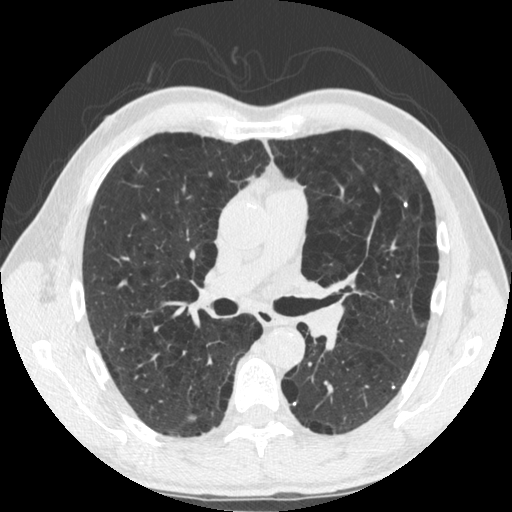
Axial slice 309 of 535 of a chest CT (slice 1 is the lowest), reconstructed with the STANDARD kernel at 120 kVp; 1.25 mm slice thickness and 340 mm image width.
Pulmonary nodule at left=186, top=414, right=197, bottom=421 (box = the union of the readers' outlines on this slice), outlined by all four readers; longest diameter on this slice 4.7 mm on average over the four outlines (0.9–7.2 mm). The readers' prevailing ratings and who disagreed, for the whole nodule: texture 5/5 (solid), all four readers agreeing; margin 5/5 (circumscribed), all four readers agreeing; sphericity 5/5 (round) by two of four readers; the rest gave 3/5 (ovoid) (one), 4/5 (one); calcification absent by three of four readers, laminated calcification (one); internal structure soft tissue, all four readers agreeing; subtlety 5/5 from all four readers; malignancy likelihood 1/5 by two of four readers; the rest gave 4/5 (one), 5/5 (one). Scale key (1–5): texture non-solid→solid, margin indistinct→circumscribed, sphericity linear→round, subtlety extremely subtle→obvious, malignancy likelihood highly unlikely→highly suspicious of cancer. Box edges are in pixels from the top-left corner of the image.